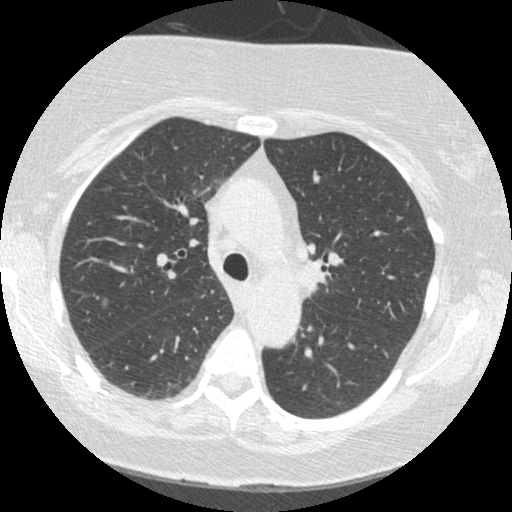
Axial chest CT slice 231 of 372 (counted from the lowest slice); tube voltage 120 kVp, convolution kernel STANDARD; slices 1.25 mm thick, image width 300 mm.
Pulmonary nodule outlined by three of the four readers; box left=100, top=297, right=108, bottom=308 (the union of the readers' outlines on this slice); longest diameter on this slice 5.9 mm on average over the three outlines (5.4–6.8 mm). Ratings, by the readers' most common answer with dissent counted, for the whole nodule: texture 4/5 by two of three readers; the rest gave 1/5 (non-solid) (one); margin 4/5 by two of three readers; the rest gave 1/5 (indistinct) (one); sphericity 4/5 by two of three readers; the rest gave 5/5 (round) (one); calcification absent from all three readers; internal structure soft tissue from all three readers; most readers (two of three) put subtlety at 4/5, others 2/5 (one); most readers (two of three) put malignancy likelihood at 3/5, others 4/5 (one). Scale key (1–5): texture non-solid→solid, margin indistinct→circumscribed, sphericity linear→round, subtlety extremely subtle→obvious, malignancy likelihood highly unlikely→highly suspicious of cancer. Box edges are in pixels from the top-left corner of the image.